Axial slice 156 of 187 of a chest CT (slice 1 is the lowest), reconstructed with the B30f kernel at 120 kVp; 2.00 mm slice thickness and 380 mm image width.
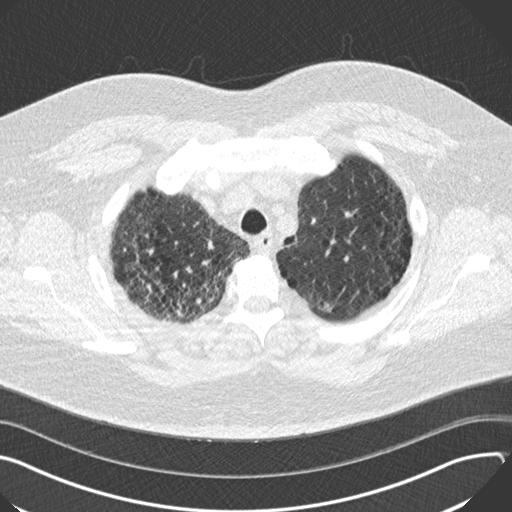
Pulmonary nodule at left=321, top=301, right=333, bottom=312 (box = the union of the readers' outlines on this slice), outlined by all four readers; median longest diameter on this slice 7.5 mm (readers' outlines 7.3–9.6 mm). Median ratings and the readers' spread, for the whole nodule: texture 5/5 (solid) at the median of four readers, spread 4/5 to 5/5 (solid); median margin 4.5/5 (readers ranged 4/5 to 5/5 (circumscribed)); sphericity 4/5, all four readers agreeing; calcification absent, all four readers agreeing; internal structure soft tissue from all four readers; subtlety 4/5 at the median of four readers, spread 3–5; malignancy likelihood 3.5/5 at the median of four readers, spread 2–4. Scale key (1–5): texture non-solid→solid, margin indistinct→circumscribed, sphericity linear→round, subtlety extremely subtle→obvious, malignancy likelihood highly unlikely→highly suspicious of cancer. Box edges are in pixels from the top-left corner of the image.